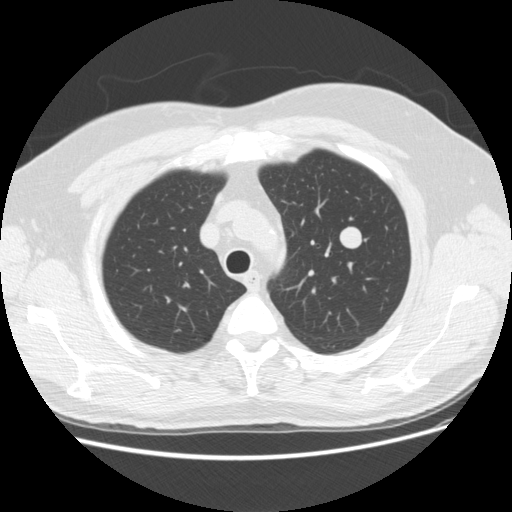
Axial slice 120 of 158 of a chest CT (slice 1 is the lowest), reconstructed with the STANDARD kernel at 120 kVp; 2.50 mm slice thickness and 370 mm image width.
Pulmonary nodule outlined by all four readers; box left=339, top=227, right=362, bottom=250 (the union of the readers' outlines on this slice); median longest diameter on this slice 16.7 mm (readers' outlines 16.0–17.8 mm). Ratings, median across the readers with their spread, for the whole nodule: texture 5/5 (solid), all four readers agreeing; margin 5/5 (circumscribed), all four readers agreeing; median sphericity 5/5 (round) (readers ranged 4/5 to 5/5 (round)); calcification absent from all four readers; internal structure soft tissue, all four readers agreeing; subtlety 5/5, all four readers agreeing; median malignancy likelihood 4/5 (readers ranged 2–5). Scale key (1–5): texture non-solid→solid, margin indistinct→circumscribed, sphericity linear→round, subtlety extremely subtle→obvious, malignancy likelihood highly unlikely→highly suspicious of cancer. Box edges are in pixels from the top-left corner of the image.